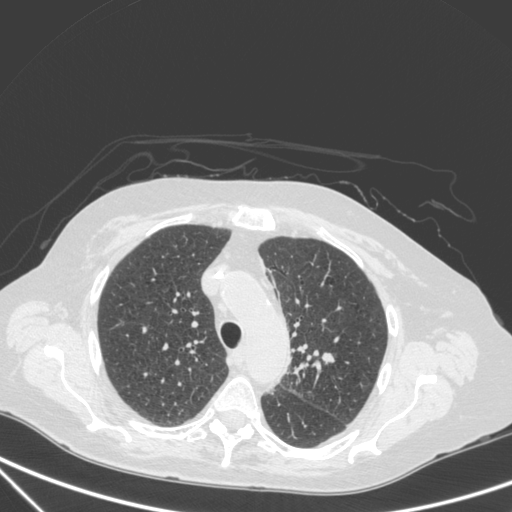
One axial slice (242 of 350, counting up from the lowest) of a chest CT acquired at 120 kVp with the C kernel; the image is 371 mm wide and the slice is 1.50 mm thick.
Pulmonary nodule at left=321, top=353, right=335, bottom=365 (box = the union of the readers' outlines on this slice), outlined by all four readers; median longest diameter on this slice 9.6 mm (readers' outlines 8.8–11.5 mm). Ratings, median across the readers with their spread, for the whole nodule: texture 5/5 (solid), all four readers agreeing; margin 4/5 from all four readers; sphericity 3/5 (ovoid) at the median of four readers, spread 3/5 (ovoid) to 4/5; calcification absent from all four readers; internal structure soft tissue, all four readers agreeing; subtlety 5/5 at the median of four readers, spread 4–5; malignancy likelihood 3.5/5 at the median of four readers, spread 2–5. Scale key (1–5): texture non-solid→solid, margin indistinct→circumscribed, sphericity linear→round, subtlety extremely subtle→obvious, malignancy likelihood highly unlikely→highly suspicious of cancer. Box edges are in pixels from the top-left corner of the image.